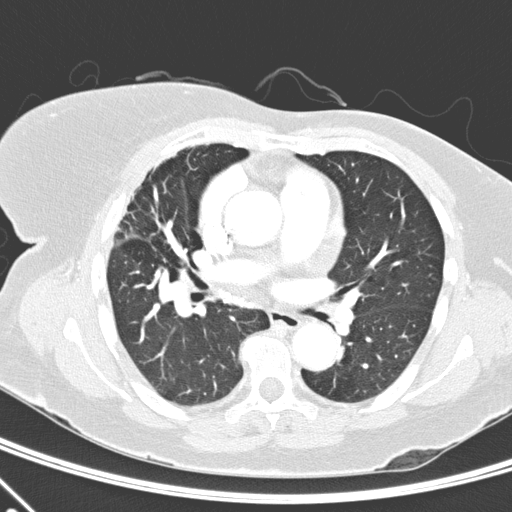
Slice 124/248 of a chest CT, counting up from the lowest; image width 324 mm, slice thickness 2.00 mm. The readers outlined no nodule of 3 mm or more on this slice.
Acquired at 120 kVp and reconstructed with the D kernel.